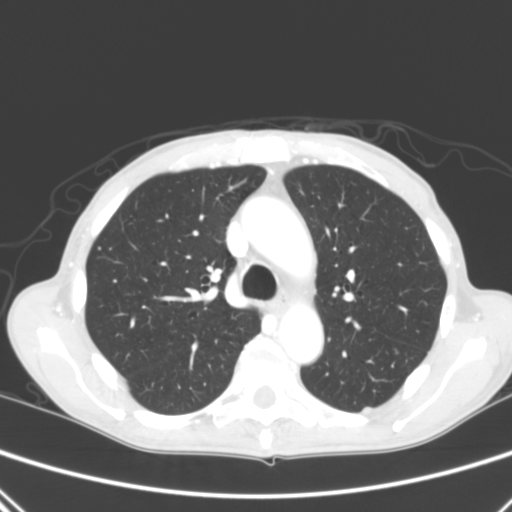
One axial slice (200 of 290, counting up from the lowest) of a chest CT acquired at 120 kVp with the B kernel; the image is 327 mm wide and the slice is 2.00 mm thick.
Two pulmonary nodules are outlined on this slice; from the image's left to its right: (1) Pulmonary nodule at left=98, top=247, right=101, bottom=250 (box = that reader's outline on this slice), outlined by one of the four readers; longest diameter on this slice 2.7 mm. That reader's ratings, for the whole nodule: texture 5/5 (solid); margin 5/5 (circumscribed); sphericity 5/5 (round); calcification solid calcification; internal structure soft tissue; subtlety 4/5; malignancy likelihood 1/5. (2) Pulmonary nodule, outlined by one of the four readers. Box on this slice left=363, top=408, right=372, bottom=414, that reader's outline on this slice; longest diameter on this slice 6.3 mm. That reader's ratings, for the whole nodule: texture 5/5 (solid); margin 5/5 (circumscribed); sphericity 5/5 (round); calcification absent; internal structure soft tissue; subtlety 5/5; malignancy likelihood 3/5. Scale key (1–5): texture non-solid→solid, margin indistinct→circumscribed, sphericity linear→round, subtlety extremely subtle→obvious, malignancy likelihood highly unlikely→highly suspicious of cancer. Box edges are in pixels from the top-left corner of the image.